Chest CT, axial plane, 120 kVp, kernel D. Slice 111/280 from the bottom of the scan; thickness 1.00 mm; image width 296 mm.
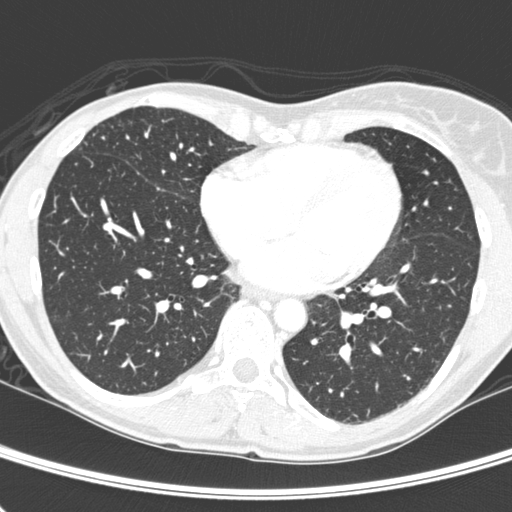
No nodule 3 mm or larger was outlined here by any reader.